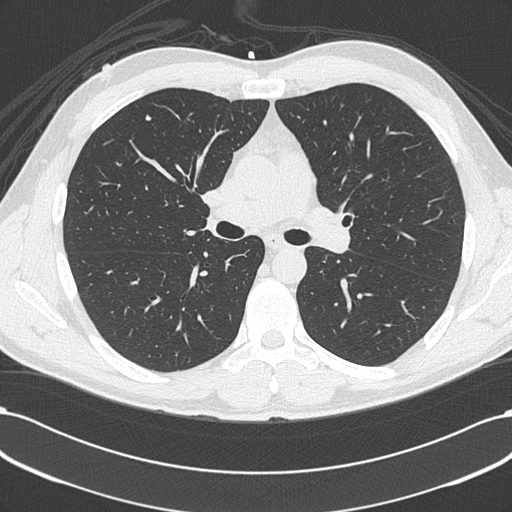
Axial chest CT slice 201 of 348 (counted from the lowest slice); tube voltage 120 kVp, convolution kernel B45f; slices 1.00 mm thick, image width 360 mm.
Pulmonary nodule, outlined by one of the four readers. Box on this slice left=145, top=115, right=151, bottom=120, that reader's outline on this slice; longest diameter on this slice 4.4 mm. Ratings by that reader, for the whole nodule: texture 5/5 (solid); margin 5/5 (circumscribed); sphericity 5/5 (round); calcification absent; internal structure soft tissue; subtlety 4/5; malignancy likelihood 2/5. Scale key (1–5): texture non-solid→solid, margin indistinct→circumscribed, sphericity linear→round, subtlety extremely subtle→obvious, malignancy likelihood highly unlikely→highly suspicious of cancer. Box edges are in pixels from the top-left corner of the image.